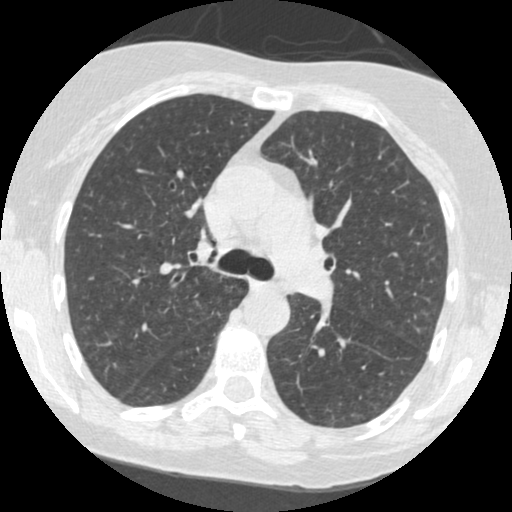
Chest CT, axial plane, 120 kVp, kernel STANDARD. Slice 290/484 from the bottom of the scan; thickness 1.25 mm; image width 300 mm.
The readers outlined no nodule of 3 mm or more on this slice.